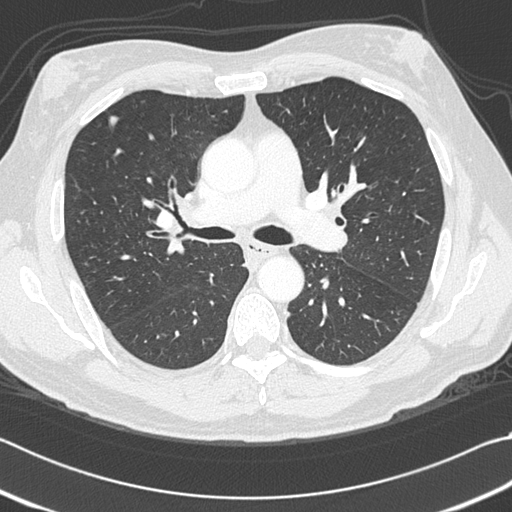
This is axial slice 197 of 312 (slice 1 is the lowest) of a chest CT; the image is 340 mm wide and the slice is 1.00 mm thick. Pulmonary nodule outlined by all four readers; box left=107, top=115, right=120, bottom=133 (the union of the readers' outlines on this slice); longest diameter on this slice 6.9–12.6 mm across the four outlines. The readers' ratings, as ranges where they differ, for the whole nodule: texture 5/5 (solid) from all four readers; margin from 4/5 to 5/5 (circumscribed) across the four readers; sphericity from 3/5 (ovoid) to 5/5 (round) across the four readers; calcification absent, all four readers agreeing; internal structure soft tissue from all four readers; subtlety rated between 3 and 4 out of 5 by the four readers; malignancy likelihood from 2/5 to 3/5 across the four readers. Scale key (1–5): texture non-solid→solid, margin indistinct→circumscribed, sphericity linear→round, subtlety extremely subtle→obvious, malignancy likelihood highly unlikely→highly suspicious of cancer. Box edges are in pixels from the top-left corner of the image.
Acquired at 120 kVp and reconstructed with the B45f kernel.